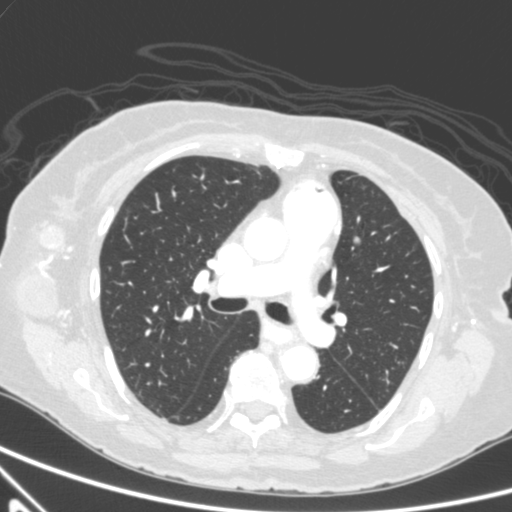
This is axial slice 348 of 590 (slice 1 is the lowest) of a chest CT; the image is 321 mm wide and the slice is 0.90 mm thick. Pulmonary nodule outlined by all four readers, three of them on this slice; box left=353, top=236, right=360, bottom=244 (the union of the readers' outlines on this slice); longest diameter on this slice 5.2 mm on average over the three outlines (5.1–5.6 mm). Ratings, by the readers' most common answer with dissent counted, for the whole nodule: texture 5/5 (solid), all four readers agreeing; margin 4/5 by two of four readers; the rest gave 3/5 (one), 5/5 (circumscribed) (one); sphericity split among the readers: 3/5 (ovoid) (two), 4/5 (two); calcification absent, all four readers agreeing; internal structure soft tissue, all four readers agreeing; subtlety 5/5 by three of four readers; the rest gave 4/5 (one); malignancy likelihood split among the readers: 3/5 (two), 5/5 (two). Scale key (1–5): texture non-solid→solid, margin indistinct→circumscribed, sphericity linear→round, subtlety extremely subtle→obvious, malignancy likelihood highly unlikely→highly suspicious of cancer. Box edges are in pixels from the top-left corner of the image.
Scan settings: 120 kVp, B reconstruction kernel.